One axial slice (333 of 487, counting up from the lowest) of a chest CT acquired at 120 kVp with the STANDARD kernel; the image is 300 mm wide and the slice is 1.25 mm thick.
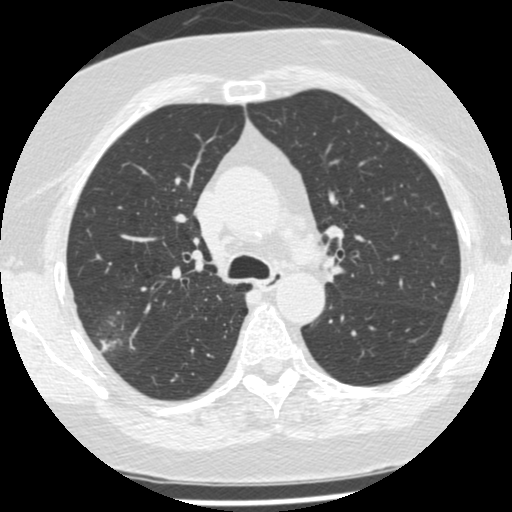
Pulmonary nodule, outlined by two of the four readers. Box on this slice left=94, top=328, right=129, bottom=358, the union of the readers' outlines on this slice; the two outlines give a longest diameter on this slice between 8.8 and 21.0 mm. The readers' ratings, as ranges where they differ, for the whole nodule: texture 3/5 (part-solid) from both readers; margin from 1/5 (indistinct) to 2/5 across the two readers; sphericity 4/5, both readers agreeing; calcification absent, both readers agreeing; internal structure soft tissue from both readers; subtlety 4/5 from both readers; malignancy likelihood 3–4/5 (the readers disagree). Scale key (1–5): texture non-solid→solid, margin indistinct→circumscribed, sphericity linear→round, subtlety extremely subtle→obvious, malignancy likelihood highly unlikely→highly suspicious of cancer. Box edges are in pixels from the top-left corner of the image.